One axial slice (101 of 181, counting up from the lowest) of a chest CT acquired at 120 kVp with the B30f kernel; the image is 370 mm wide and the slice is 2.00 mm thick.
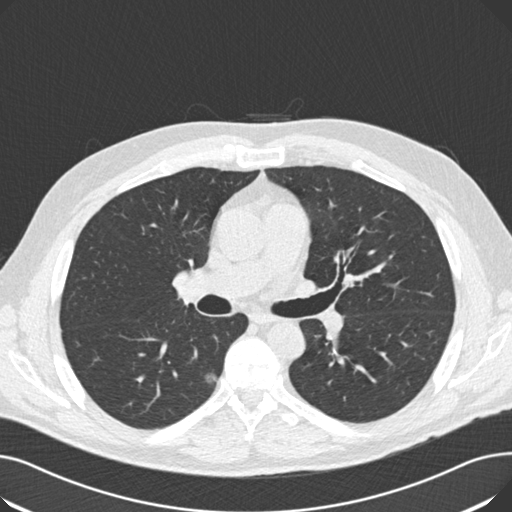
Pulmonary nodule at left=204, top=372, right=216, bottom=383 (box = the union of the readers' outlines on this slice), outlined by two of the four readers; median longest diameter on this slice 9.3 mm (readers' outlines 8.7–9.8 mm). Ratings, median across the readers with their spread, for the whole nodule: median texture 3/5 (part-solid) (readers ranged 2/5 to 4/5); median margin 3.5/5 (readers ranged 3/5 to 4/5); sphericity 3.5/5 at the median of two readers, spread 3/5 (ovoid) to 4/5; calcification absent from both readers; internal structure soft tissue, both readers agreeing; subtlety 4/5 from both readers; malignancy likelihood 3.5/5 at the median of two readers, spread 3–4. Scale key (1–5): texture non-solid→solid, margin indistinct→circumscribed, sphericity linear→round, subtlety extremely subtle→obvious, malignancy likelihood highly unlikely→highly suspicious of cancer. Box edges are in pixels from the top-left corner of the image.